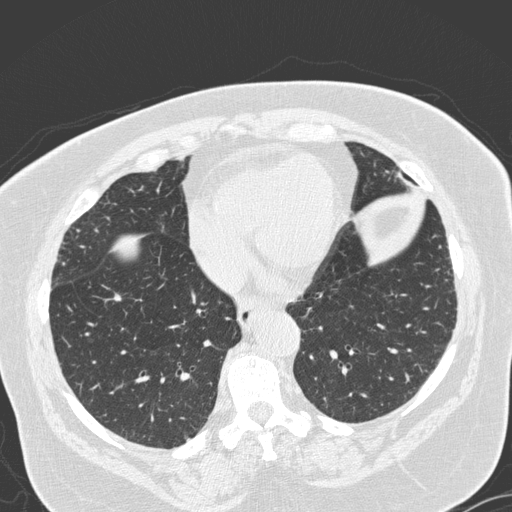
Chest CT, axial plane, 120 kVp, kernel D. Slice 70/280 from the bottom of the scan; thickness 1.00 mm; image width 341 mm.
Pulmonary nodule at left=114, top=294, right=121, bottom=302 (box = the union of the readers' outlines on this slice), outlined by two of the four readers; the two outlines give a longest diameter on this slice between 5.4 and 5.7 mm. The readers' ratings, as ranges where they differ, for the whole nodule: texture from 4/5 to 5/5 (solid) across the two readers; margin from 3/5 to 5/5 (circumscribed) across the two readers; sphericity from 3/5 (ovoid) to 5/5 (round) across the two readers; calcification absent from both readers; internal structure soft tissue from both readers; subtlety from 2/5 to 3/5 across the two readers; malignancy likelihood 2–3/5 (the readers disagree). Scale key (1–5): texture non-solid→solid, margin indistinct→circumscribed, sphericity linear→round, subtlety extremely subtle→obvious, malignancy likelihood highly unlikely→highly suspicious of cancer. Box edges are in pixels from the top-left corner of the image.